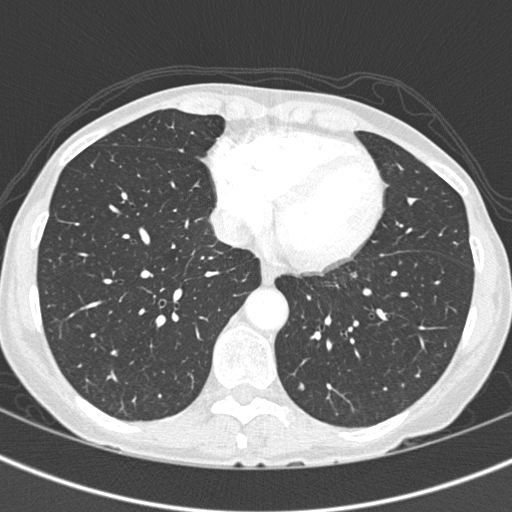
Slice 166/375 of a chest CT, counting up from the lowest; image width 300 mm, slice thickness 1.00 mm. Pulmonary nodule outlined by one of the four readers; box left=298, top=382, right=306, bottom=391 (that reader's outline on this slice); longest diameter on this slice 6.0 mm. That reader's ratings, for the whole nodule: texture 3/5 (part-solid); margin 2/5; sphericity 3/5 (ovoid); calcification absent; internal structure soft tissue; subtlety 3/5; malignancy likelihood 3/5. Scale key (1–5): texture non-solid→solid, margin indistinct→circumscribed, sphericity linear→round, subtlety extremely subtle→obvious, malignancy likelihood highly unlikely→highly suspicious of cancer. Box edges are in pixels from the top-left corner of the image.
Tube voltage 120 kVp; convolution kernel B45f.